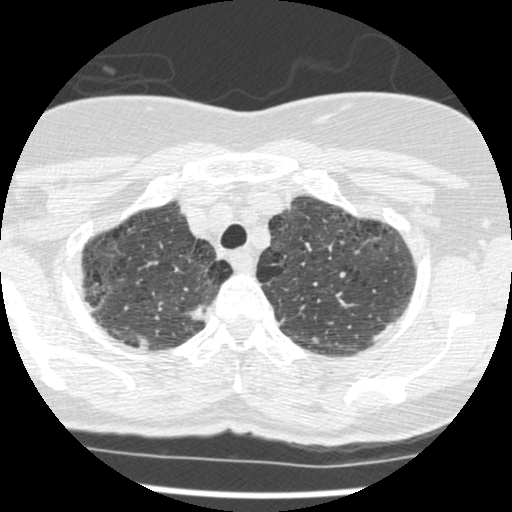
Slice 403/465 of a chest CT, counting up from the lowest; image width 300 mm, slice thickness 1.25 mm. Pulmonary nodule outlined by two of the four readers; box left=311, top=337, right=318, bottom=343 (the union of the readers' outlines on this slice); longest diameter on this slice 4.4 mm on average over the two outlines (4.2–4.6 mm). The readers' prevailing ratings and who disagreed, for the whole nodule: texture split among the readers: 2/5 (one), 5/5 (solid) (one); margin split among the readers: 2/5 (one), 5/5 (circumscribed) (one); sphericity split among the readers: 2/5 (one), 3/5 (ovoid) (one); calcification absent, both readers agreeing; internal structure soft tissue, both readers agreeing; subtlety split among the readers: 1/5 (one), 4/5 (one); malignancy likelihood split among the readers: 1/5 (one), 3/5 (one). Scale key (1–5): texture non-solid→solid, margin indistinct→circumscribed, sphericity linear→round, subtlety extremely subtle→obvious, malignancy likelihood highly unlikely→highly suspicious of cancer. Box edges are in pixels from the top-left corner of the image.
Scan settings: 120 kVp, STANDARD reconstruction kernel.